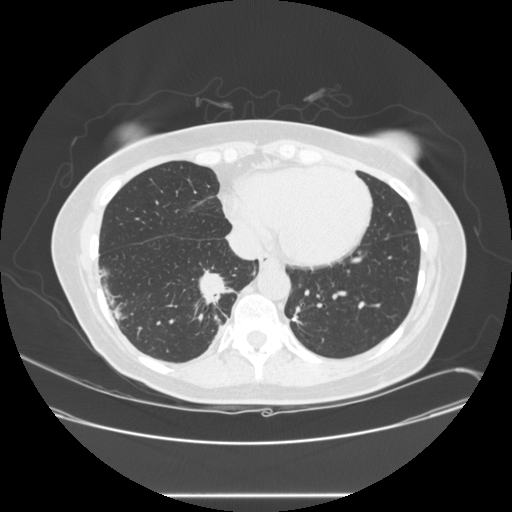
Axial slice 102 of 257 of a chest CT (slice 1 is the lowest), reconstructed with the STANDARD kernel at 120 kVp; 1.25 mm slice thickness and 400 mm image width.
Pulmonary nodule, outlined by all four readers. Box on this slice left=197, top=269, right=237, bottom=306, the union of the readers' outlines on this slice; median longest diameter on this slice 25.7 mm (readers' outlines 22.8–31.5 mm). Median ratings and the readers' spread, for the whole nodule: texture 5/5 (solid), all four readers agreeing; median margin 4.5/5 (readers ranged 1/5 (indistinct) to 5/5 (circumscribed)); sphericity 3.5/5 at the median of four readers, spread 3/5 (ovoid) to 4/5; calcification absent from all four readers; internal structure soft tissue, all four readers agreeing; subtlety 5/5 from all four readers; malignancy likelihood 5/5, all four readers agreeing. Scale key (1–5): texture non-solid→solid, margin indistinct→circumscribed, sphericity linear→round, subtlety extremely subtle→obvious, malignancy likelihood highly unlikely→highly suspicious of cancer. Box edges are in pixels from the top-left corner of the image.